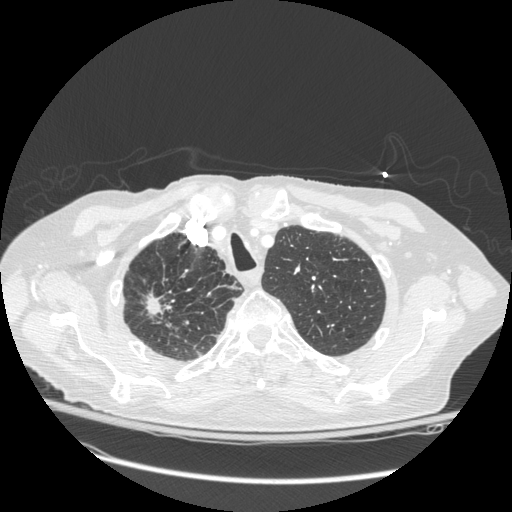
Axial chest CT slice 226 of 272 (counted from the lowest slice); 1.25 mm thick, image width 380 mm. Pulmonary nodule outlined by all four readers; box left=145, top=291, right=172, bottom=318 (the union of the readers' outlines on this slice); longest diameter on this slice 17.8 mm on average over the four outlines (12.3–21.3 mm). Ratings, by the readers' most common answer with dissent counted, for the whole nodule: texture 5/5 (solid) from all four readers; most readers (three of four) put margin at 3/5, others 5/5 (circumscribed) (one); sphericity 3/5 (ovoid) by three of four readers; the rest gave 4/5 (one); calcification absent from all four readers; internal structure soft tissue, all four readers agreeing; subtlety 5/5 from all four readers; malignancy likelihood 5/5 by three of four readers; the rest gave 4/5 (one). Scale key (1–5): texture non-solid→solid, margin indistinct→circumscribed, sphericity linear→round, subtlety extremely subtle→obvious, malignancy likelihood highly unlikely→highly suspicious of cancer. Box edges are in pixels from the top-left corner of the image.
Tube voltage 120 kVp; convolution kernel STANDARD.